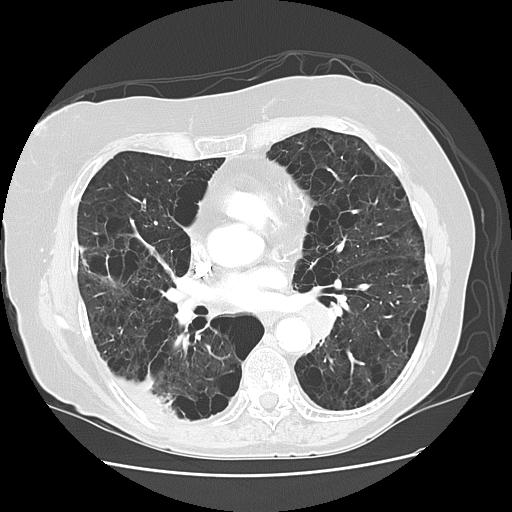
One axial slice (61 of 125, counting up from the lowest) of a chest CT acquired at 120 kVp with the LUNG kernel; the image is 360 mm wide and the slice is 2.50 mm thick.
Pulmonary nodule outlined by one of the four readers; box left=296, top=303, right=332, bottom=348 (that reader's outline on this slice); longest diameter on this slice 32.0 mm. Ratings by that reader, for the whole nodule: texture 5/5 (solid); margin 5/5 (circumscribed); sphericity 5/5 (round); calcification absent; internal structure soft tissue; subtlety 3/5; malignancy likelihood 2/5. Scale key (1–5): texture non-solid→solid, margin indistinct→circumscribed, sphericity linear→round, subtlety extremely subtle→obvious, malignancy likelihood highly unlikely→highly suspicious of cancer. Box edges are in pixels from the top-left corner of the image.